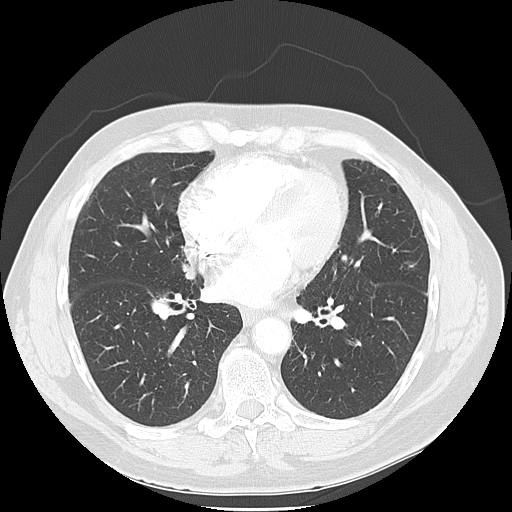
Chest CT, axial plane, 120 kVp, kernel LUNG. Slice 57/133 from the bottom of the scan; thickness 2.50 mm; image width 360 mm.
None of the four readers outlined a nodule of 3 mm or more on this slice.